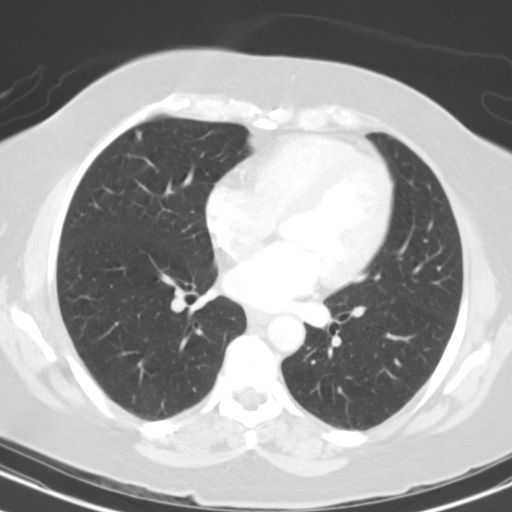
Axial chest CT slice 62 of 114 (counted from the lowest slice); 3.00 mm thick, image width 316 mm. Pulmonary nodule, outlined by three of the four readers. Box on this slice left=135, top=130, right=142, bottom=141, the union of the readers' outlines on this slice; longest diameter on this slice 6.4 mm on average over the three outlines (5.5–7.2 mm). The readers' prevailing ratings and who disagreed, for the whole nodule: texture split among the readers: 2/5 (one), 3/5 (part-solid) (one), 4/5 (one); margin split among the readers: 2/5 (one), 3/5 (one), 4/5 (one); sphericity split among the readers: 2/5 (one), 3/5 (ovoid) (one), 5/5 (round) (one); calcification absent, all three readers agreeing; internal structure soft tissue from all three readers; subtlety split among the readers: 3/5 (one), 4/5 (one), 5/5 (one); malignancy likelihood split among the readers: 2/5 (one), 3/5 (one), 4/5 (one). Scale key (1–5): texture non-solid→solid, margin indistinct→circumscribed, sphericity linear→round, subtlety extremely subtle→obvious, malignancy likelihood highly unlikely→highly suspicious of cancer. Box edges are in pixels from the top-left corner of the image.
Acquired at 130 kVp and reconstructed with the B31s kernel.